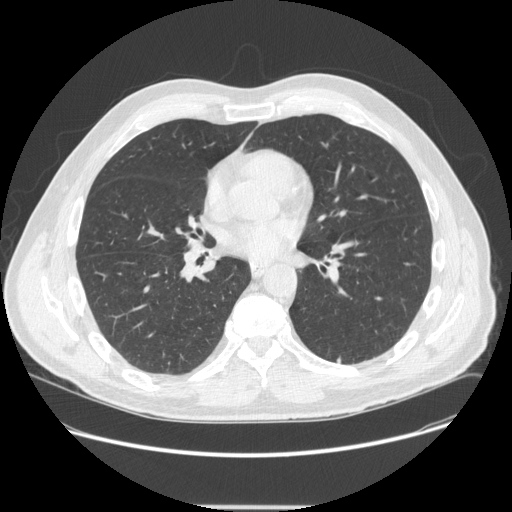
Axial chest CT slice 267 of 548 (counted from the lowest slice); tube voltage 120 kVp, convolution kernel STANDARD; slices 1.25 mm thick, image width 400 mm.
Pulmonary nodule outlined by three of the four readers; box left=336, top=356, right=341, bottom=363 (the union of the readers' outlines on this slice); median longest diameter on this slice 5.0 mm (readers' outlines 4.6–5.9 mm). Ratings, median across the readers with their spread, for the whole nodule: texture 5/5 (solid), all three readers agreeing; margin 5/5 (circumscribed) at the median of three readers, spread 4/5 to 5/5 (circumscribed); median sphericity 4/5 (readers ranged 3/5 (ovoid) to 4/5); calcification absent from all three readers; internal structure soft tissue, all three readers agreeing; median subtlety 4/5 (readers ranged 2–5); malignancy likelihood 3/5 at the median of three readers, spread 2–3. Scale key (1–5): texture non-solid→solid, margin indistinct→circumscribed, sphericity linear→round, subtlety extremely subtle→obvious, malignancy likelihood highly unlikely→highly suspicious of cancer. Box edges are in pixels from the top-left corner of the image.